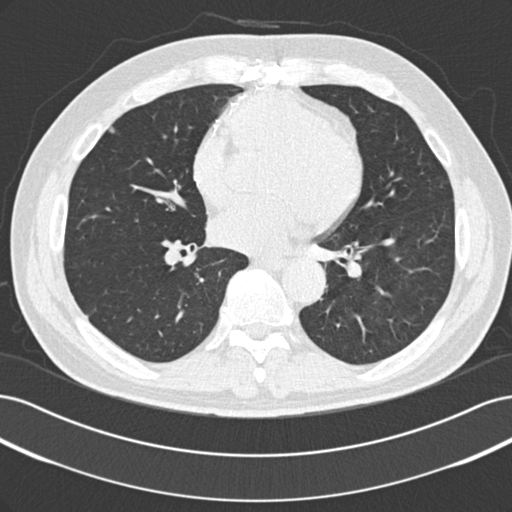
This is axial slice 115 of 229 (slice 1 is the lowest) of a chest CT; the image is 360 mm wide and the slice is 2.00 mm thick. Pulmonary nodule, outlined by one of the four readers. Box on this slice left=109, top=126, right=116, bottom=134, that reader's outline on this slice; longest diameter on this slice 6.0 mm. That reader's ratings, for the whole nodule: texture 5/5 (solid); margin 5/5 (circumscribed); sphericity 4/5; calcification absent; internal structure soft tissue; subtlety 3/5; malignancy likelihood 3/5. Scale key (1–5): texture non-solid→solid, margin indistinct→circumscribed, sphericity linear→round, subtlety extremely subtle→obvious, malignancy likelihood highly unlikely→highly suspicious of cancer. Box edges are in pixels from the top-left corner of the image.
Scan settings: 120 kVp, B30f reconstruction kernel.